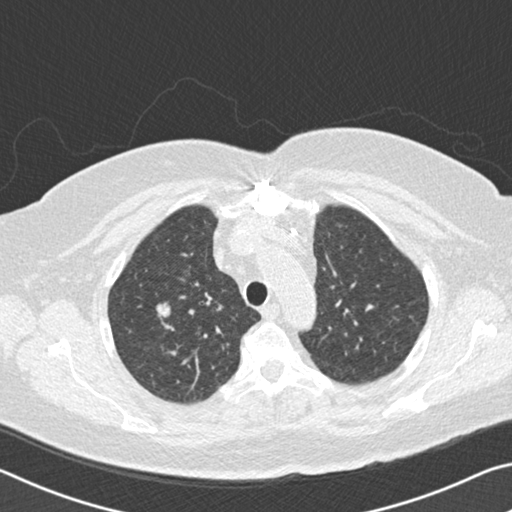
Axial chest CT slice 132 of 167 (counted from the lowest slice); 2.00 mm thick, image width 340 mm. Pulmonary nodule outlined by all four readers; box left=155, top=302, right=171, bottom=318 (the union of the readers' outlines on this slice); median longest diameter on this slice 10.9 mm (readers' outlines 9.9–11.7 mm). Median ratings and the readers' spread, for the whole nodule: texture 5/5 (solid), all four readers agreeing; median margin 4/5 (readers ranged 4/5 to 5/5 (circumscribed)); median sphericity 4.5/5 (readers ranged 3/5 (ovoid) to 5/5 (round)); calcification absent, all four readers agreeing; internal structure soft tissue, all four readers agreeing; median subtlety 5/5 (readers ranged 4–5); median malignancy likelihood 4/5 (readers ranged 3–5). Scale key (1–5): texture non-solid→solid, margin indistinct→circumscribed, sphericity linear→round, subtlety extremely subtle→obvious, malignancy likelihood highly unlikely→highly suspicious of cancer. Box edges are in pixels from the top-left corner of the image.
Tube voltage 120 kVp; convolution kernel B30f.